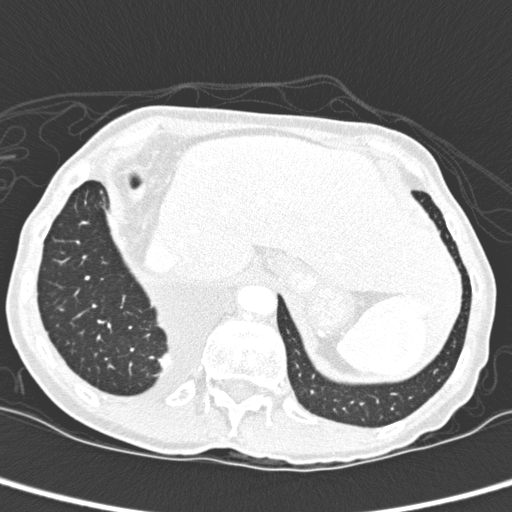
Axial chest CT slice 35 of 280 (counted from the lowest slice); tube voltage 120 kVp, convolution kernel D; slices 1.00 mm thick, image width 289 mm.
Pulmonary nodule at left=159, top=353, right=169, bottom=370 (box = the union of the readers' outlines on this slice), outlined by two of the four readers; longest diameter on this slice 9.5 mm on average over the two outlines (8.6–10.4 mm). The readers' prevailing ratings and who disagreed, for the whole nodule: texture 5/5 (solid) from both readers; margin 4/5 from both readers; sphericity 3/5 (ovoid) from both readers; calcification absent, both readers agreeing; internal structure soft tissue from both readers; subtlety 5/5, both readers agreeing; malignancy likelihood split among the readers: 2/5 (one), 3/5 (one). Scale key (1–5): texture non-solid→solid, margin indistinct→circumscribed, sphericity linear→round, subtlety extremely subtle→obvious, malignancy likelihood highly unlikely→highly suspicious of cancer. Box edges are in pixels from the top-left corner of the image.